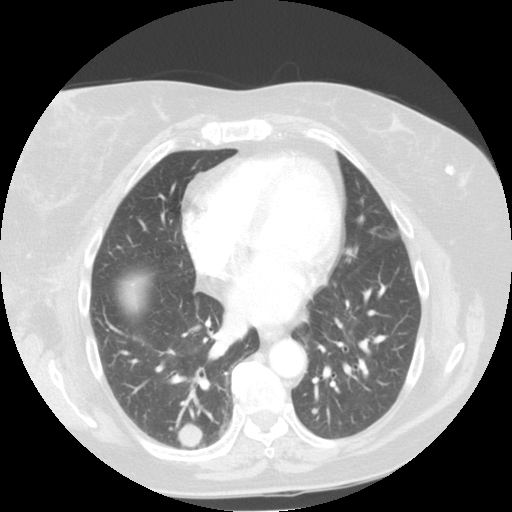
This is axial slice 58 of 113 (slice 1 is the lowest) of a chest CT; the image is 360 mm wide and the slice is 2.50 mm thick. Two pulmonary nodules on this slice, listed from the image's left to its right. (1) Pulmonary nodule at left=177, top=421, right=203, bottom=447 (box = the union of the readers' outlines on this slice), outlined by all four readers; median longest diameter on this slice 17.8 mm (readers' outlines 16.5–19.6 mm). Ratings, median across the readers with their spread, for the whole nodule: texture 5/5 (solid), all four readers agreeing; margin 4/5 at the median of four readers, spread 4/5 to 5/5 (circumscribed); median sphericity 4.5/5 (readers ranged 3/5 (ovoid) to 5/5 (round)); calcification absent from all four readers; internal structure soft tissue, all four readers agreeing; subtlety 5/5 from all four readers; malignancy likelihood 4/5 at the median of four readers, spread 2–5. (2) Pulmonary nodule, outlined by one of the four readers. Box on this slice left=312, top=408, right=318, bottom=414, that reader's outline on this slice; longest diameter on this slice 5.1 mm. That reader's ratings, for the whole nodule: texture 5/5 (solid); margin 5/5 (circumscribed); sphericity 5/5 (round); calcification absent; internal structure soft tissue; subtlety 2/5; malignancy likelihood 2/5. Scale key (1–5): texture non-solid→solid, margin indistinct→circumscribed, sphericity linear→round, subtlety extremely subtle→obvious, malignancy likelihood highly unlikely→highly suspicious of cancer. Box edges are in pixels from the top-left corner of the image.
Tube voltage 120 kVp; convolution kernel STANDARD.